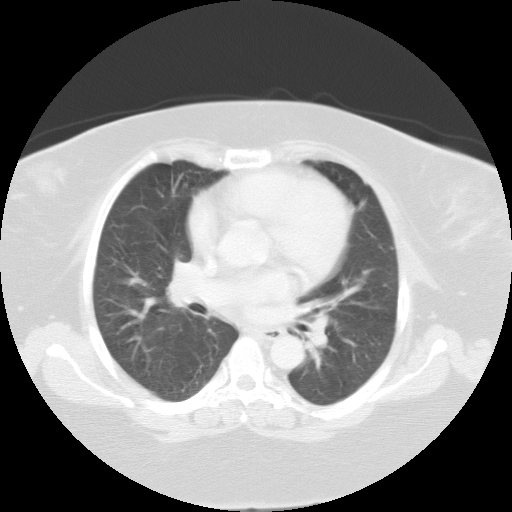
Slice 66/102 of a chest CT, counting up from the lowest; image width 414 mm, slice thickness 3.00 mm. Pulmonary nodule at left=358, top=201, right=366, bottom=210 (box = the one reader's outline on this slice), outlined by three of the four readers, one of them on this slice; longest diameter on this slice 8.7 mm. Ratings, median across the readers with their spread, for the whole nodule: median texture 5/5 (solid) (readers ranged 4/5 to 5/5 (solid)); margin 4/5 at the median of three readers, spread 3/5 to 4/5; median sphericity 3/5 (ovoid) (readers ranged 3/5 (ovoid) to 4/5); calcification absent, all three readers agreeing; internal structure soft tissue from all three readers; median subtlety 3/5 (readers ranged 3–4); malignancy likelihood 3/5, all three readers agreeing. Scale key (1–5): texture non-solid→solid, margin indistinct→circumscribed, sphericity linear→round, subtlety extremely subtle→obvious, malignancy likelihood highly unlikely→highly suspicious of cancer. Box edges are in pixels from the top-left corner of the image.
Acquired at 135 kVp and reconstructed with the FC01 kernel.